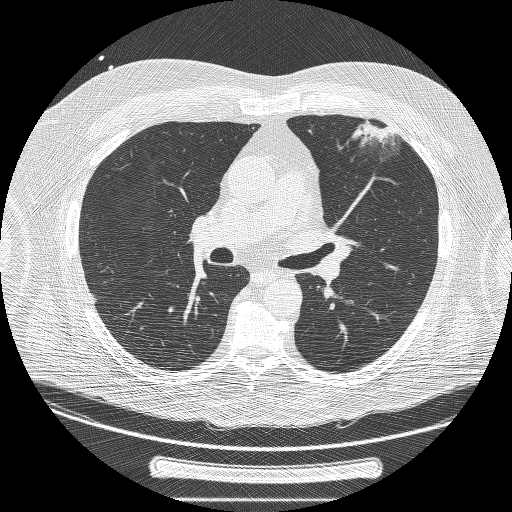
This is axial slice 132 of 239 (slice 1 is the lowest) of a chest CT; the image is 407 mm wide and the slice is 1.25 mm thick. Pulmonary nodule, outlined by two of the four readers. Box on this slice left=350, top=120, right=399, bottom=151, the union of the readers' outlines on this slice; median longest diameter on this slice 37.3 mm (readers' outlines 34.9–39.8 mm). Median ratings and the readers' spread, for the whole nodule: median texture 4/5 (readers ranged 3/5 (part-solid) to 5/5 (solid)); margin 2/5 at the median of two readers, spread 1/5 (indistinct) to 3/5; median sphericity 2/5 (readers ranged 1/5 (linear) to 3/5 (ovoid)); calcification absent, both readers agreeing; internal structure soft tissue, both readers agreeing; subtlety 5/5 from both readers; malignancy likelihood 5/5, both readers agreeing. Scale key (1–5): texture non-solid→solid, margin indistinct→circumscribed, sphericity linear→round, subtlety extremely subtle→obvious, malignancy likelihood highly unlikely→highly suspicious of cancer. Box edges are in pixels from the top-left corner of the image.
Acquired at 120 kVp and reconstructed with the BONE kernel.